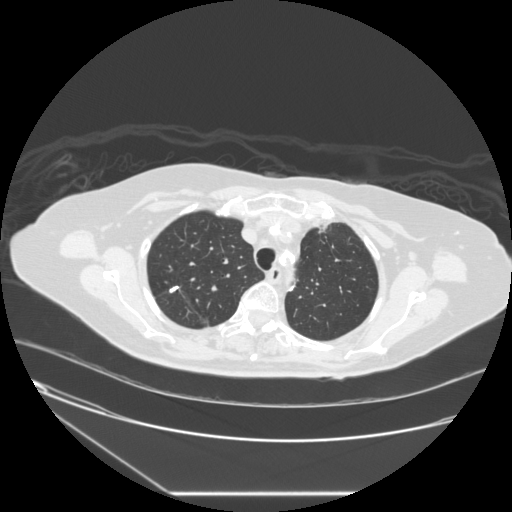
This is axial slice 199 of 241 (slice 1 is the lowest) of a chest CT; the image is 396 mm wide and the slice is 1.25 mm thick. Pulmonary nodule, outlined by two of the four readers. Box on this slice left=169, top=285, right=180, bottom=294, the union of the readers' outlines on this slice; the two outlines give a longest diameter on this slice between 8.0 and 9.7 mm. The readers' ratings, as ranges where they differ, for the whole nodule: texture 5/5 (solid), both readers agreeing; margin 5/5 (circumscribed) from both readers; sphericity from 2/5 to 3/5 (ovoid) across the two readers; calcification split among the readers: absent (one), solid calcification (one); internal structure soft tissue from both readers; subtlety rated between 3 and 5 out of 5 by the two readers; malignancy likelihood 1–2/5 (the readers disagree). Scale key (1–5): texture non-solid→solid, margin indistinct→circumscribed, sphericity linear→round, subtlety extremely subtle→obvious, malignancy likelihood highly unlikely→highly suspicious of cancer. Box edges are in pixels from the top-left corner of the image.
Tube voltage 120 kVp; convolution kernel STANDARD.